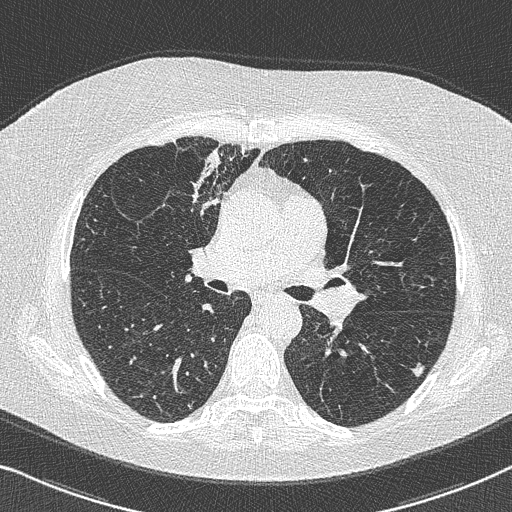
Slice 450/733 of a chest CT, counting up from the lowest; image width 326 mm, slice thickness 0.60 mm. Pulmonary nodule, outlined by all four readers. Box on this slice left=408, top=361, right=426, bottom=378, the union of the readers' outlines on this slice; longest diameter on this slice 10.1 mm on average over the four outlines (9.7–11.0 mm). Ratings, by the readers' most common answer with dissent counted, for the whole nodule: texture 5/5 (solid) from all four readers; margin 3/5 by two of four readers; the rest gave 4/5 (one), 5/5 (circumscribed) (one); most readers (three of four) put sphericity at 3/5 (ovoid), others 5/5 (round) (one); calcification absent, all four readers agreeing; internal structure soft tissue, all four readers agreeing; subtlety split among the readers: 4/5 (two), 5/5 (two); malignancy likelihood split among the readers: 3/5 (two), 4/5 (two). Scale key (1–5): texture non-solid→solid, margin indistinct→circumscribed, sphericity linear→round, subtlety extremely subtle→obvious, malignancy likelihood highly unlikely→highly suspicious of cancer. Box edges are in pixels from the top-left corner of the image.
Scan settings: 120 kVp, B50f reconstruction kernel.